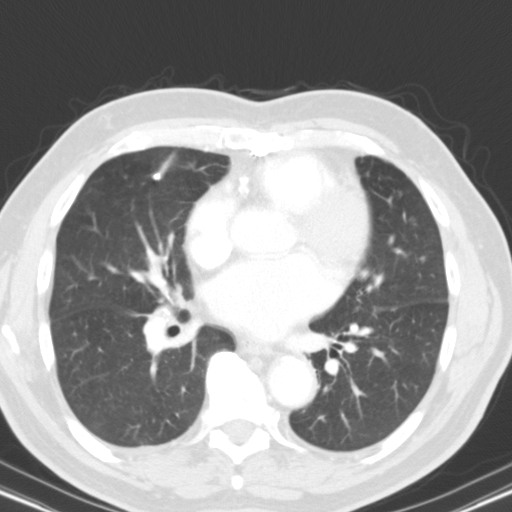
One axial slice (59 of 116, counting up from the lowest) of a chest CT acquired at 130 kVp with the B31s kernel; the image is 342 mm wide and the slice is 3.00 mm thick.
Pulmonary nodule at left=152, top=173, right=160, bottom=180 (box = the union of the readers' outlines on this slice), outlined by two of the four readers; median longest diameter on this slice 6.0 mm (readers' outlines 6.0 mm). Median ratings and the readers' spread, for the whole nodule: texture 5/5 (solid) from both readers; median margin 4.5/5 (readers ranged 4/5 to 5/5 (circumscribed)); sphericity 4.5/5 at the median of two readers, spread 4/5 to 5/5 (round); calcification solid calcification from both readers; internal structure soft tissue, both readers agreeing; median subtlety 4.5/5 (readers ranged 4–5); malignancy likelihood 1/5 from both readers. Scale key (1–5): texture non-solid→solid, margin indistinct→circumscribed, sphericity linear→round, subtlety extremely subtle→obvious, malignancy likelihood highly unlikely→highly suspicious of cancer. Box edges are in pixels from the top-left corner of the image.